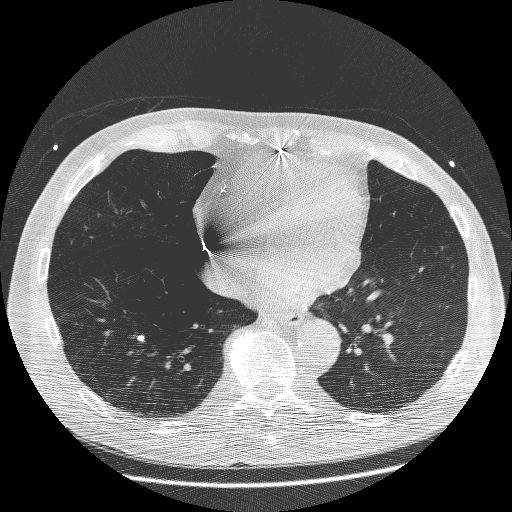
Axial slice 85 of 260 of a chest CT (slice 1 is the lowest), reconstructed with the BONE kernel at 120 kVp; 1.25 mm slice thickness and 360 mm image width.
Pulmonary nodule, outlined by three of the four readers. Box on this slice left=136, top=335, right=145, bottom=342, the union of the readers' outlines on this slice; longest diameter on this slice 6.0 mm on average over the three outlines (5.5–6.9 mm). The readers' prevailing ratings and who disagreed, for the whole nodule: texture 5/5 (solid), all three readers agreeing; margin 5/5 (circumscribed) from all three readers; sphericity split among the readers: 3/5 (ovoid) (one), 4/5 (one), 5/5 (round) (one); calcification solid calcification from all three readers; internal structure soft tissue from all three readers; subtlety 5/5 from all three readers; malignancy likelihood 1/5 from all three readers. Scale key (1–5): texture non-solid→solid, margin indistinct→circumscribed, sphericity linear→round, subtlety extremely subtle→obvious, malignancy likelihood highly unlikely→highly suspicious of cancer. Box edges are in pixels from the top-left corner of the image.